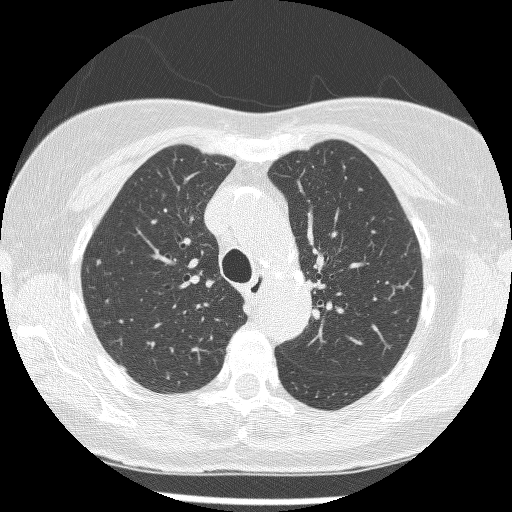
Chest CT, axial plane, 120 kVp, kernel BONE. Slice 186/241 from the bottom of the scan; thickness 1.25 mm; image width 302 mm.
Two pulmonary nodules on this slice, listed from the image's left to its right. (1) Pulmonary nodule, outlined by one of the four readers. Box on this slice left=95, top=258, right=101, bottom=267, that reader's outline on this slice; longest diameter on this slice 5.8 mm. That reader's ratings, for the whole nodule: texture 3/5 (part-solid); margin 1/5 (indistinct); sphericity 4/5; calcification absent; internal structure soft tissue; subtlety 3/5; malignancy likelihood 3/5. (2) Pulmonary nodule at left=119, top=365, right=127, bottom=372 (box = that reader's outline on this slice), outlined by one of the four readers; longest diameter on this slice 5.9 mm. Ratings by that reader, for the whole nodule: texture 3/5 (part-solid); margin 1/5 (indistinct); sphericity 3/5 (ovoid); calcification absent; internal structure soft tissue; subtlety 3/5; malignancy likelihood 3/5. Scale key (1–5): texture non-solid→solid, margin indistinct→circumscribed, sphericity linear→round, subtlety extremely subtle→obvious, malignancy likelihood highly unlikely→highly suspicious of cancer. Box edges are in pixels from the top-left corner of the image.